Chest CT, axial plane, 135 kVp, kernel FC01. Slice 40/129 from the bottom of the scan; thickness 3.00 mm; image width 339 mm.
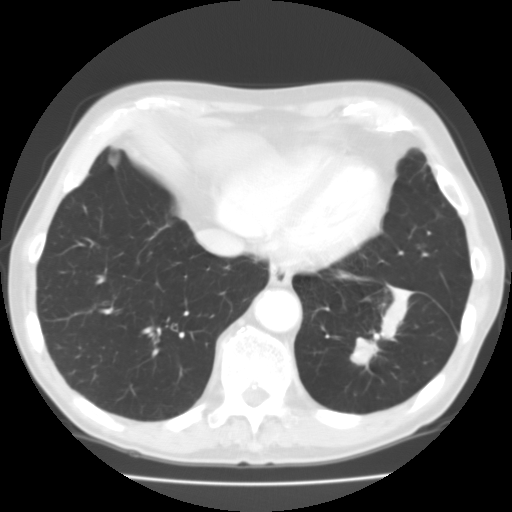
Pulmonary nodule outlined by three of the four readers; box left=349, top=335, right=381, bottom=370 (the union of the readers' outlines on this slice); the three outlines give a longest diameter on this slice between 20.9 and 24.2 mm. Ratings across the readers, for the whole nodule: texture 5/5 (solid), all three readers agreeing; margin from 2/5 to 5/5 (circumscribed) across the three readers; sphericity from 3/5 (ovoid) to 5/5 (round) across the three readers; calcification absent from all three readers; internal structure soft tissue, all three readers agreeing; subtlety 5/5, all three readers agreeing; malignancy likelihood rated between 3 and 4 out of 5 by the three readers. Scale key (1–5): texture non-solid→solid, margin indistinct→circumscribed, sphericity linear→round, subtlety extremely subtle→obvious, malignancy likelihood highly unlikely→highly suspicious of cancer. Box edges are in pixels from the top-left corner of the image.